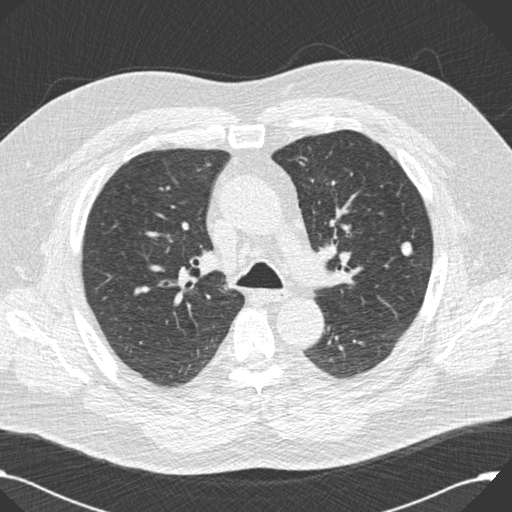
Axial chest CT slice 115 of 176 (counted from the lowest slice); tube voltage 120 kVp, convolution kernel B30f; slices 2.00 mm thick, image width 380 mm.
Pulmonary nodule, outlined by all four readers. Box on this slice left=400, top=241, right=413, bottom=257, the union of the readers' outlines on this slice; longest diameter on this slice 11.8 mm on average over the four outlines (11.3–12.4 mm). The readers' prevailing ratings and who disagreed, for the whole nodule: texture 5/5 (solid), all four readers agreeing; margin 5/5 (circumscribed) by three of four readers; the rest gave 4/5 (one); most readers (three of four) put sphericity at 4/5, others 5/5 (round) (one); calcification split among the readers: absent (two), non-central calcification (two); internal structure soft tissue from all four readers; subtlety 5/5 by three of four readers; the rest gave 3/5 (one); malignancy likelihood 2/5 by two of four readers; the rest gave 3/5 (one), 4/5 (one). Scale key (1–5): texture non-solid→solid, margin indistinct→circumscribed, sphericity linear→round, subtlety extremely subtle→obvious, malignancy likelihood highly unlikely→highly suspicious of cancer. Box edges are in pixels from the top-left corner of the image.